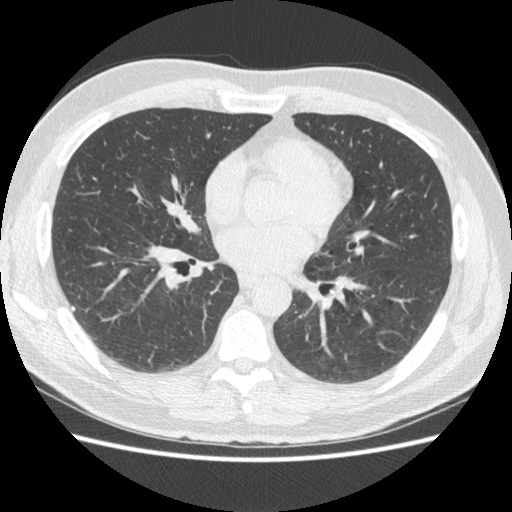
Axial chest CT slice 246 of 477 (counted from the lowest slice); tube voltage 120 kVp, convolution kernel STANDARD; slices 1.25 mm thick, image width 360 mm.
Pulmonary nodule at left=72, top=306, right=74, bottom=312 (box = that reader's outline on this slice), outlined by one of the four readers; longest diameter on this slice 4.4 mm. That reader's ratings, for the whole nodule: texture 5/5 (solid); margin 5/5 (circumscribed); sphericity 5/5 (round); calcification absent; internal structure soft tissue; subtlety 3/5; malignancy likelihood 2/5. Scale key (1–5): texture non-solid→solid, margin indistinct→circumscribed, sphericity linear→round, subtlety extremely subtle→obvious, malignancy likelihood highly unlikely→highly suspicious of cancer. Box edges are in pixels from the top-left corner of the image.